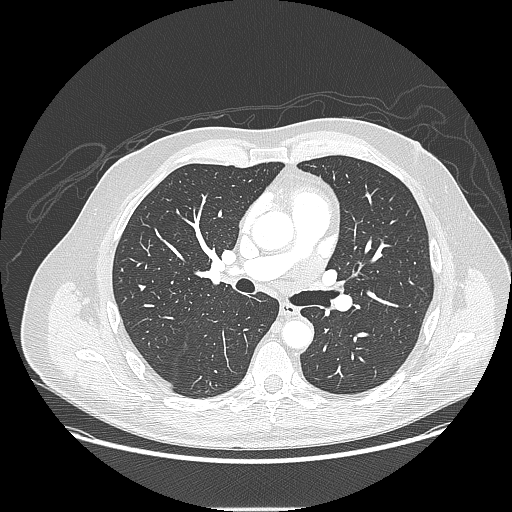
Axial chest CT slice 112 of 214 (counted from the lowest slice); tube voltage 120 kVp, convolution kernel LUNG; slices 1.25 mm thick, image width 420 mm.
The readers outlined no nodule of 3 mm or more on this slice.